Axial slice 101 of 117 of a chest CT (slice 1 is the lowest), reconstructed with the B31s kernel at 130 kVp; 3.00 mm slice thickness and 290 mm image width.
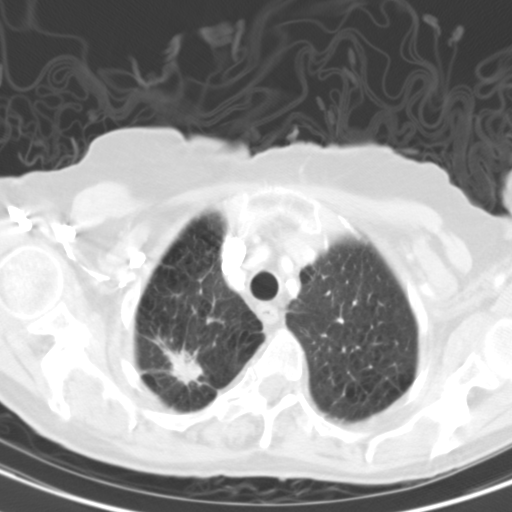
Pulmonary nodule at left=154, top=338, right=204, bottom=385 (box = the union of the readers' outlines on this slice), outlined by all four readers; longest diameter on this slice 25.9–36.5 mm across the four outlines. The readers' ratings, as ranges where they differ, for the whole nodule: texture 5/5 (solid), all four readers agreeing; margin from 1/5 (indistinct) to 4/5 across the four readers; sphericity from 3/5 (ovoid) to 5/5 (round) across the four readers; calcification absent from all four readers; internal structure soft tissue, all four readers agreeing; subtlety 5/5 from all four readers; malignancy likelihood 5/5, all four readers agreeing. Scale key (1–5): texture non-solid→solid, margin indistinct→circumscribed, sphericity linear→round, subtlety extremely subtle→obvious, malignancy likelihood highly unlikely→highly suspicious of cancer. Box edges are in pixels from the top-left corner of the image.